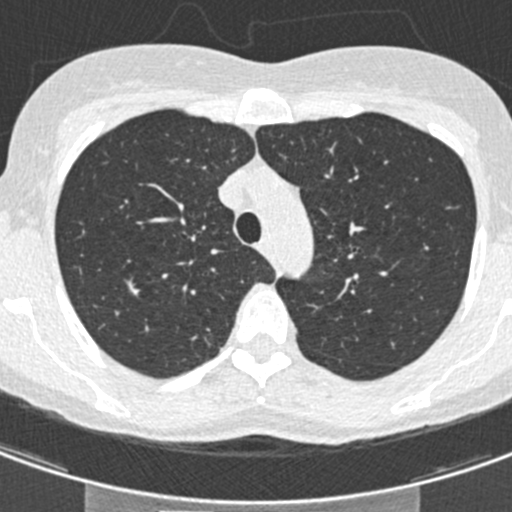
One axial slice (329 of 429, counting up from the lowest) of a chest CT acquired at 120 kVp with the B30f kernel; the image is 275 mm wide and the slice is 0.75 mm thick.
Pulmonary nodule outlined by all four readers; box left=124, top=277, right=140, bottom=297 (the union of the readers' outlines on this slice); median longest diameter on this slice 10.9 mm (readers' outlines 9.4–11.8 mm). Median ratings and the readers' spread, for the whole nodule: median texture 3.5/5 (readers ranged 3/5 (part-solid) to 4/5); margin 3/5 at the median of four readers, spread 1/5 (indistinct) to 4/5; median sphericity 2.5/5 (readers ranged 2/5 to 5/5 (round)); calcification absent, all four readers agreeing; internal structure soft tissue from all four readers; subtlety 4.5/5 at the median of four readers, spread 3–5; median malignancy likelihood 3.5/5 (readers ranged 3–4). Scale key (1–5): texture non-solid→solid, margin indistinct→circumscribed, sphericity linear→round, subtlety extremely subtle→obvious, malignancy likelihood highly unlikely→highly suspicious of cancer. Box edges are in pixels from the top-left corner of the image.